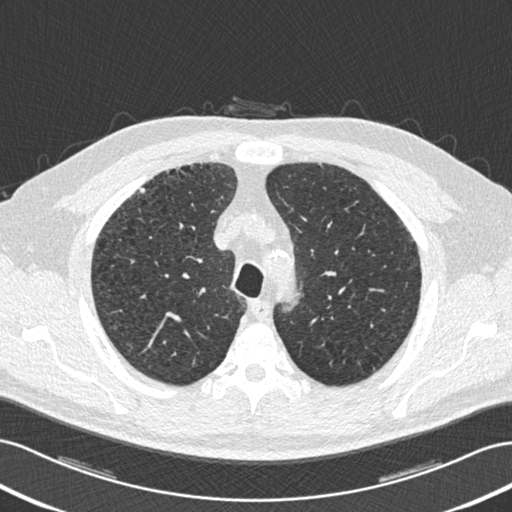
Slice 409/506 of a chest CT, counting up from the lowest; image width 358 mm, slice thickness 0.75 mm. Pulmonary nodule at left=139, top=187, right=146, bottom=194 (box = the union of the readers' outlines on this slice), outlined by two of the four readers; the two outlines give a longest diameter on this slice between 4.9 and 5.0 mm. The readers' ratings, as ranges where they differ, for the whole nodule: texture 5/5 (solid), both readers agreeing; margin 4/5, both readers agreeing; sphericity from 3/5 (ovoid) to 4/5 across the two readers; calcification absent from both readers; internal structure soft tissue from both readers; subtlety 2–4/5 (the readers disagree); malignancy likelihood 1–3/5 (the readers disagree). Scale key (1–5): texture non-solid→solid, margin indistinct→circumscribed, sphericity linear→round, subtlety extremely subtle→obvious, malignancy likelihood highly unlikely→highly suspicious of cancer. Box edges are in pixels from the top-left corner of the image.
Tube voltage 120 kVp; convolution kernel B30f.